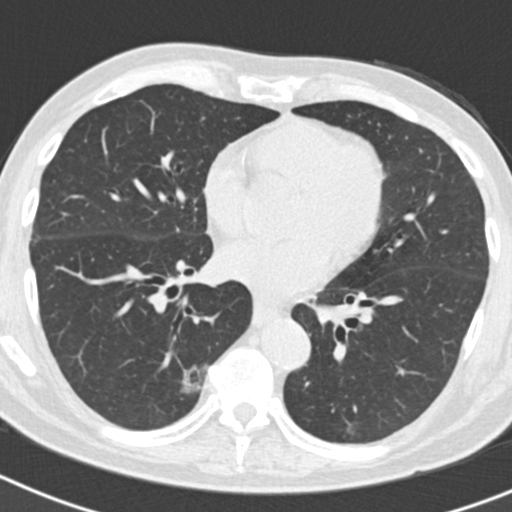
Chest CT, axial plane, 120 kVp, kernel B30f. Slice 91/186 from the bottom of the scan; thickness 2.00 mm; image width 300 mm.
Pulmonary nodule at left=180, top=364, right=208, bottom=394 (box = that reader's outline on this slice), outlined by one of the four readers; longest diameter on this slice 22.0 mm. That reader's ratings, for the whole nodule: texture 1/5 (non-solid); margin 2/5; sphericity 4/5; calcification absent; internal structure soft tissue; subtlety 5/5; malignancy likelihood 3/5. Scale key (1–5): texture non-solid→solid, margin indistinct→circumscribed, sphericity linear→round, subtlety extremely subtle→obvious, malignancy likelihood highly unlikely→highly suspicious of cancer. Box edges are in pixels from the top-left corner of the image.